Axial slice 89 of 125 of a chest CT (slice 1 is the lowest), reconstructed with the FC10 kernel at 135 kVp; 3.00 mm slice thickness and 322 mm image width.
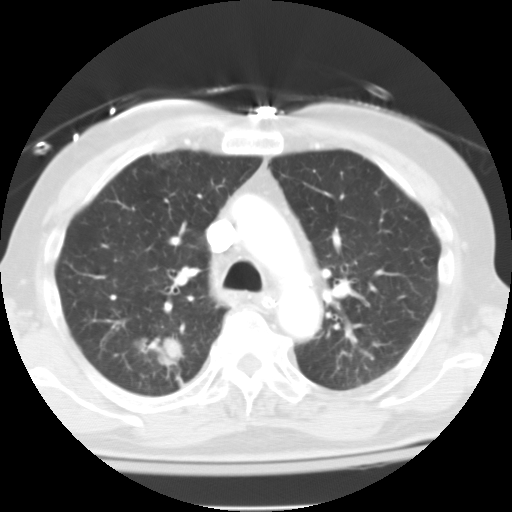
Pulmonary nodule, outlined once (the source holds six more outlines, not used). Box on this slice left=140, top=337, right=184, bottom=367, that reader's outline on this slice; longest diameter on this slice 28.5 mm. That reader's ratings, for the whole nodule: texture 4/5; margin 2/5; sphericity 2/5; calcification absent; internal structure soft tissue; subtlety 5/5; malignancy likelihood 5/5. Scale key (1–5): texture non-solid→solid, margin indistinct→circumscribed, sphericity linear→round, subtlety extremely subtle→obvious, malignancy likelihood highly unlikely→highly suspicious of cancer. Box edges are in pixels from the top-left corner of the image.